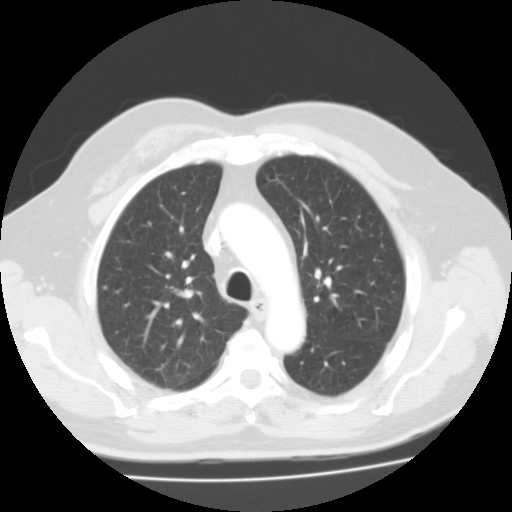
Axial chest CT slice 94 of 125 (counted from the lowest slice); 3.00 mm thick, image width 369 mm. Pulmonary nodule at left=102, top=285, right=108, bottom=290 (box = the union of the readers' outlines on this slice), outlined by two of the four readers; longest diameter on this slice 4.5 mm on average over the two outlines (4.1–4.8 mm). The readers' prevailing ratings and who disagreed, for the whole nodule: texture split among the readers: 4/5 (one), 5/5 (solid) (one); margin split among the readers: 4/5 (one), 5/5 (circumscribed) (one); sphericity split among the readers: 3/5 (ovoid) (one), 5/5 (round) (one); calcification absent from both readers; internal structure soft tissue from both readers; subtlety split among the readers: 3/5 (one), 5/5 (one); malignancy likelihood 3/5 from both readers. Scale key (1–5): texture non-solid→solid, margin indistinct→circumscribed, sphericity linear→round, subtlety extremely subtle→obvious, malignancy likelihood highly unlikely→highly suspicious of cancer. Box edges are in pixels from the top-left corner of the image.
Tube voltage 135 kVp; convolution kernel FC01.